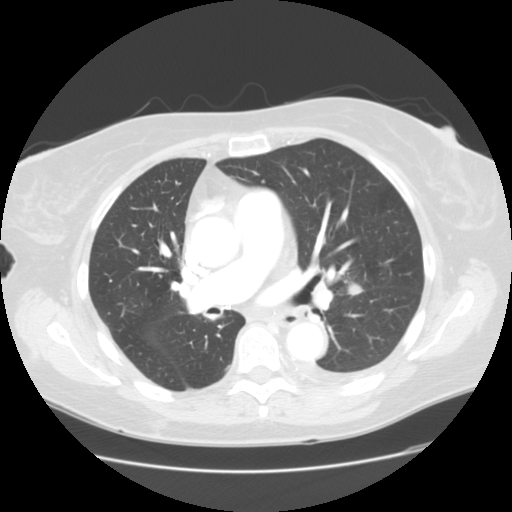
One axial slice (78 of 133, counting up from the lowest) of a chest CT acquired at 120 kVp with the STANDARD kernel; the image is 360 mm wide and the slice is 2.50 mm thick.
Pulmonary nodule outlined by all four readers; box left=346, top=282, right=365, bottom=299 (the union of the readers' outlines on this slice); longest diameter on this slice 12.2 mm on average over the four outlines (11.1–14.0 mm). Ratings, by the readers' most common answer with dissent counted, for the whole nodule: texture 5/5 (solid), all four readers agreeing; margin 5/5 (circumscribed) by two of four readers; the rest gave 3/5 (one), 4/5 (one); sphericity 5/5 (round) by two of four readers; the rest gave 3/5 (ovoid) (one), 4/5 (one); calcification absent from all four readers; internal structure soft tissue by three of four readers, fluid (one); subtlety split among the readers: 4/5 (two), 5/5 (two); malignancy likelihood split among the readers: 2/5 (two), 3/5 (two). Scale key (1–5): texture non-solid→solid, margin indistinct→circumscribed, sphericity linear→round, subtlety extremely subtle→obvious, malignancy likelihood highly unlikely→highly suspicious of cancer. Box edges are in pixels from the top-left corner of the image.